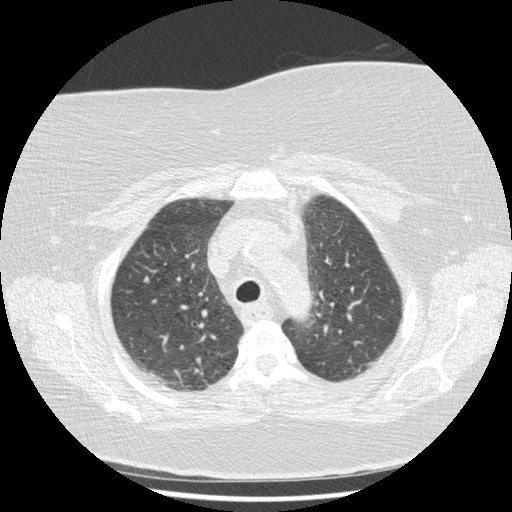
Chest CT, axial plane, 120 kVp, kernel STANDARD. Slice 343/417 from the bottom of the scan; thickness 1.25 mm; image width 360 mm.
Pulmonary nodule, outlined by three of the four readers. Box on this slice left=143, top=275, right=150, bottom=284, the union of the readers' outlines on this slice; longest diameter on this slice 6.7 mm on average over the three outlines (6.5–6.9 mm). Ratings, by the readers' most common answer with dissent counted, for the whole nodule: most readers (two of three) put texture at 5/5 (solid), others 4/5 (one); margin split among the readers: 2/5 (one), 3/5 (one), 4/5 (one); sphericity split among the readers: 2/5 (one), 3/5 (ovoid) (one), 4/5 (one); calcification absent, all three readers agreeing; internal structure soft tissue from all three readers; subtlety 3/5 by two of three readers; the rest gave 5/5 (one); most readers (two of three) put malignancy likelihood at 2/5, others 3/5 (one). Scale key (1–5): texture non-solid→solid, margin indistinct→circumscribed, sphericity linear→round, subtlety extremely subtle→obvious, malignancy likelihood highly unlikely→highly suspicious of cancer. Box edges are in pixels from the top-left corner of the image.